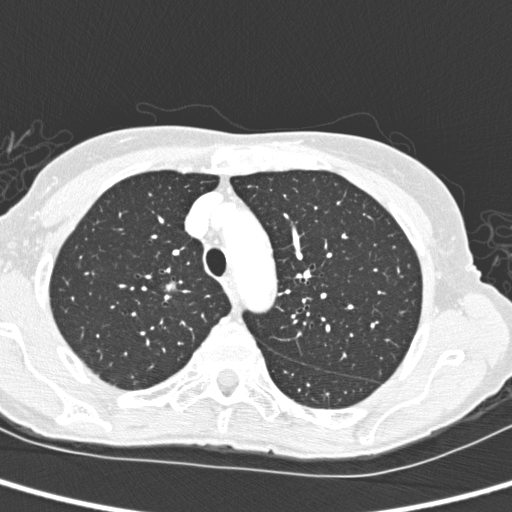
Slice 210/280 of a chest CT, counting up from the lowest; image width 289 mm, slice thickness 1.00 mm. Pulmonary nodule at left=162, top=281, right=176, bottom=293 (box = the union of the readers' outlines on this slice), outlined by all four readers; longest diameter on this slice 5.6–8.4 mm across the four outlines. Ratings across the readers, for the whole nodule: texture from 4/5 to 5/5 (solid) across the four readers; margin from 4/5 to 5/5 (circumscribed) across the four readers; sphericity from 3/5 (ovoid) to 5/5 (round) across the four readers; calcification absent, all four readers agreeing; internal structure soft tissue, all four readers agreeing; subtlety from 4/5 to 5/5 across the four readers; malignancy likelihood 2–5/5 (the readers disagree). Scale key (1–5): texture non-solid→solid, margin indistinct→circumscribed, sphericity linear→round, subtlety extremely subtle→obvious, malignancy likelihood highly unlikely→highly suspicious of cancer. Box edges are in pixels from the top-left corner of the image.
Tube voltage 120 kVp; convolution kernel D.